One axial slice (295 of 458, counting up from the lowest) of a chest CT acquired at 120 kVp with the STANDARD kernel; the image is 320 mm wide and the slice is 1.25 mm thick.
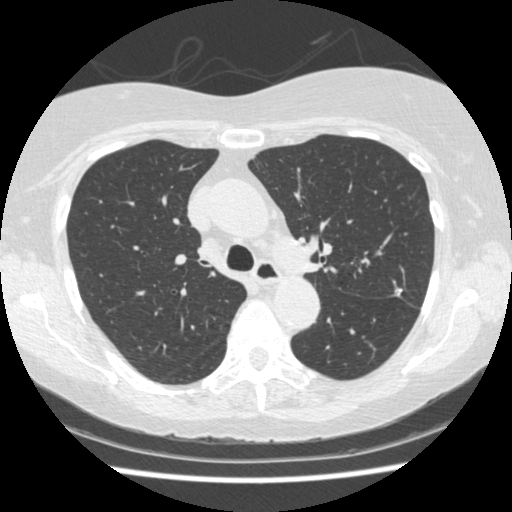
Pulmonary nodule outlined by all four readers; box left=395, top=288, right=403, bottom=296 (the union of the readers' outlines on this slice); longest diameter on this slice 5.4 mm on average over the four outlines (4.9–5.9 mm). Ratings, by the readers' most common answer with dissent counted, for the whole nodule: most readers (three of four) put texture at 5/5 (solid), others 4/5 (one); margin 5/5 (circumscribed) by three of four readers; the rest gave 4/5 (one); sphericity split among the readers: 3/5 (ovoid) (two), 4/5 (two); calcification solid calcification by two of four readers, central calcification (one), absent (one); internal structure soft tissue, all four readers agreeing; subtlety split among the readers: 4/5 (two), 5/5 (two); most readers (three of four) put malignancy likelihood at 1/5, others 3/5 (one). Scale key (1–5): texture non-solid→solid, margin indistinct→circumscribed, sphericity linear→round, subtlety extremely subtle→obvious, malignancy likelihood highly unlikely→highly suspicious of cancer. Box edges are in pixels from the top-left corner of the image.